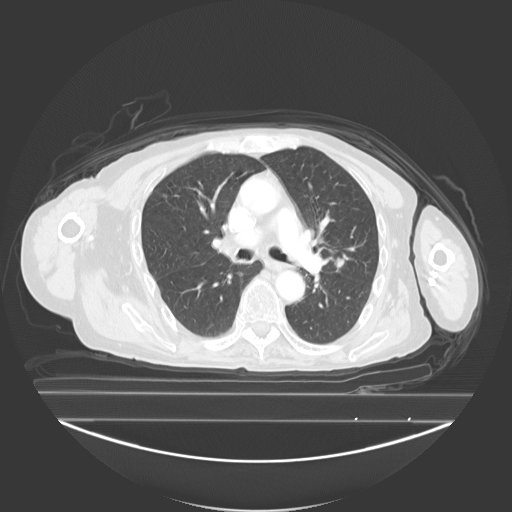
Axial chest CT slice 159 of 278 (counted from the lowest slice); tube voltage 130 kVp, convolution kernel B40s; slices 3.00 mm thick, image width 500 mm.
Two pulmonary nodules are outlined on this slice; from the image's left to its right: (1) Pulmonary nodule at left=163, top=194, right=167, bottom=198 (box = the union of the readers' outlines on this slice), outlined by two of the four readers; the two outlines give a longest diameter on this slice between 4.1 and 4.9 mm. Ratings across the readers, for the whole nodule: texture from 3/5 (part-solid) to 5/5 (solid) across the two readers; margin from 3/5 to 4/5 across the two readers; sphericity 4/5, both readers agreeing; calcification absent, both readers agreeing; internal structure soft tissue from both readers; subtlety from 3/5 to 4/5 across the two readers; malignancy likelihood from 1/5 to 3/5 across the two readers. (2) Pulmonary nodule outlined by three of the four readers; box left=335, top=256, right=345, bottom=272 (the union of the readers' outlines on this slice); longest diameter on this slice 10.6–14.0 mm across the three outlines. The readers' ratings, as ranges where they differ, for the whole nodule: texture from 4/5 to 5/5 (solid) across the three readers; margin 4/5 from all three readers; sphericity from 4/5 to 5/5 (round) across the three readers; calcification absent, all three readers agreeing; internal structure soft tissue from all three readers; subtlety from 3/5 to 5/5 across the three readers; malignancy likelihood rated between 2 and 4 out of 5 by the three readers. Scale key (1–5): texture non-solid→solid, margin indistinct→circumscribed, sphericity linear→round, subtlety extremely subtle→obvious, malignancy likelihood highly unlikely→highly suspicious of cancer. Box edges are in pixels from the top-left corner of the image.